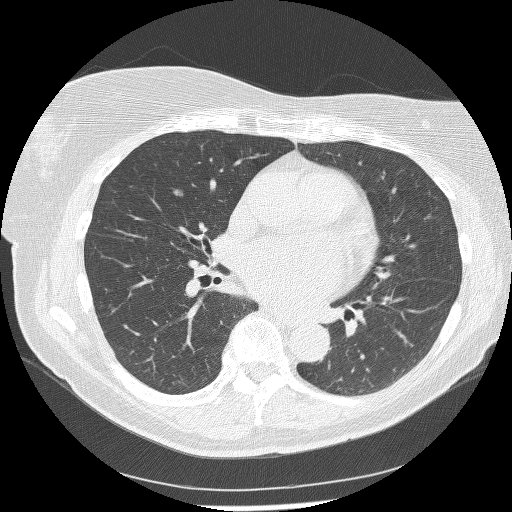
Slice 147/255 of a chest CT, counting up from the lowest; image width 335 mm, slice thickness 1.25 mm. Pulmonary nodule outlined by one of the four readers; box left=173, top=189, right=184, bottom=197 (that reader's outline on this slice); longest diameter on this slice 7.7 mm. That reader's ratings, for the whole nodule: texture 2/5; margin 3/5; sphericity 3/5 (ovoid); calcification absent; internal structure soft tissue; subtlety 3/5; malignancy likelihood 3/5. Scale key (1–5): texture non-solid→solid, margin indistinct→circumscribed, sphericity linear→round, subtlety extremely subtle→obvious, malignancy likelihood highly unlikely→highly suspicious of cancer. Box edges are in pixels from the top-left corner of the image.
Scan settings: 120 kVp, BONE reconstruction kernel.